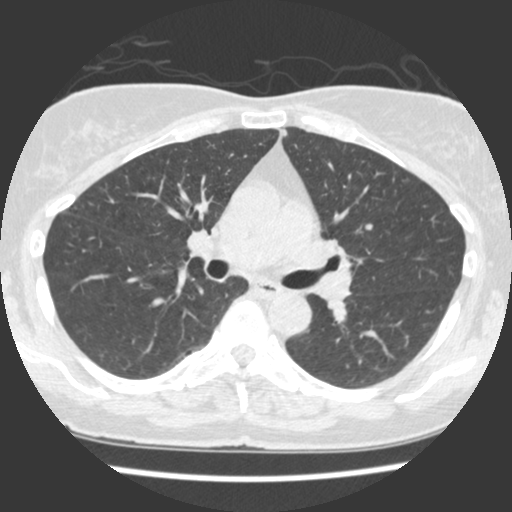
One axial slice (230 of 429, counting up from the lowest) of a chest CT acquired at 120 kVp with the STANDARD kernel; the image is 300 mm wide and the slice is 1.25 mm thick.
Two pulmonary nodules are outlined on this slice; from the image's left to its right: (1) Pulmonary nodule outlined by one of the four readers; box left=282, top=128, right=288, bottom=138 (that reader's outline on this slice); longest diameter on this slice 6.1 mm. That reader's ratings, for the whole nodule: texture 5/5 (solid); margin 2/5; sphericity 2/5; calcification absent; internal structure soft tissue; subtlety 2/5; malignancy likelihood 1/5. (2) Pulmonary nodule outlined by all four readers; box left=364, top=223, right=373, bottom=231 (the union of the readers' outlines on this slice); median longest diameter on this slice 5.2 mm (readers' outlines 4.2–6.2 mm). Ratings, median across the readers with their spread, for the whole nodule: texture 5/5 (solid) from all four readers; margin 4/5 at the median of four readers, spread 3/5 to 5/5 (circumscribed); sphericity 4/5 from all four readers; calcification absent from all four readers; internal structure soft tissue from all four readers; median subtlety 3.5/5 (readers ranged 3–4); malignancy likelihood 2/5 at the median of four readers, spread 1–3. Scale key (1–5): texture non-solid→solid, margin indistinct→circumscribed, sphericity linear→round, subtlety extremely subtle→obvious, malignancy likelihood highly unlikely→highly suspicious of cancer. Box edges are in pixels from the top-left corner of the image.